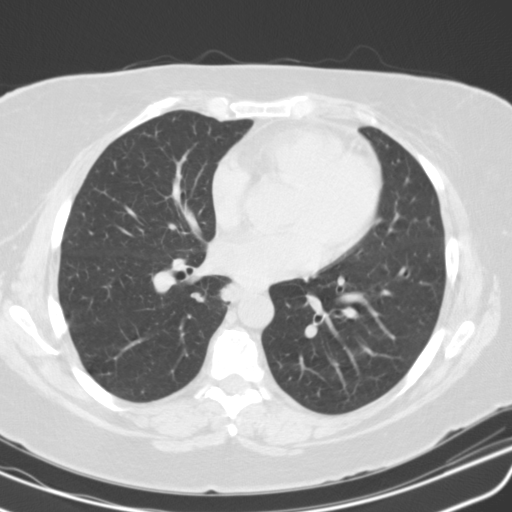
Chest CT, axial plane, 130 kVp, kernel B31s. Slice 64/115 from the bottom of the scan; thickness 3.00 mm; image width 334 mm.
Pulmonary nodule at left=221, top=283, right=238, bottom=303 (box = the union of the readers' outlines on this slice), outlined by three of the four readers; longest diameter on this slice 13.3 mm on average over the three outlines (12.6–14.3 mm). Ratings, by the readers' most common answer with dissent counted, for the whole nodule: most readers (two of three) put texture at 5/5 (solid), others 4/5 (one); margin split among the readers: 2/5 (one), 3/5 (one), 4/5 (one); sphericity split among the readers: 2/5 (one), 3/5 (ovoid) (one), 5/5 (round) (one); calcification absent from all three readers; internal structure soft tissue, all three readers agreeing; subtlety 5/5 by two of three readers; the rest gave 4/5 (one); malignancy likelihood 4/5, all three readers agreeing. Scale key (1–5): texture non-solid→solid, margin indistinct→circumscribed, sphericity linear→round, subtlety extremely subtle→obvious, malignancy likelihood highly unlikely→highly suspicious of cancer. Box edges are in pixels from the top-left corner of the image.